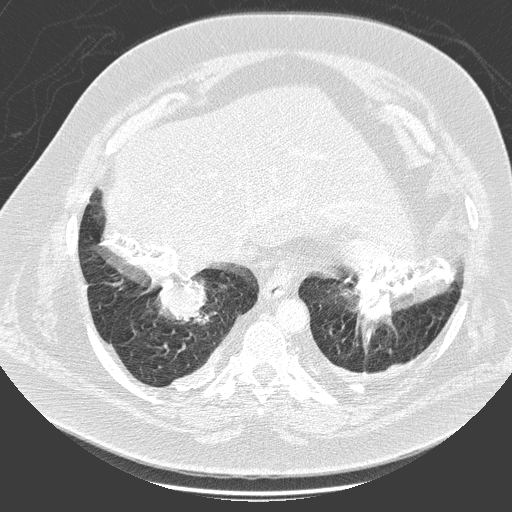
Chest CT, axial plane, 140 kVp, kernel D. Slice 51/280 from the bottom of the scan; thickness 1.00 mm; image width 410 mm.
Pulmonary nodule outlined by one of the four readers; box left=159, top=281, right=209, bottom=323 (that reader's outline on this slice); longest diameter on this slice 45.0 mm. That reader's ratings, for the whole nodule: texture 5/5 (solid); margin 4/5; sphericity 5/5 (round); calcification non-central calcification; internal structure soft tissue; subtlety 5/5; malignancy likelihood 5/5. Scale key (1–5): texture non-solid→solid, margin indistinct→circumscribed, sphericity linear→round, subtlety extremely subtle→obvious, malignancy likelihood highly unlikely→highly suspicious of cancer. Box edges are in pixels from the top-left corner of the image.